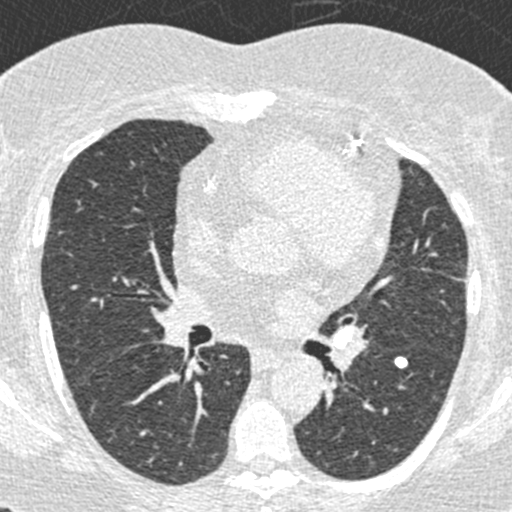
Slice 264/423 of a chest CT, counting up from the lowest; image width 266 mm, slice thickness 0.75 mm. Pulmonary nodule outlined by all four readers; box left=394, top=356, right=408, bottom=369 (the union of the readers' outlines on this slice); longest diameter on this slice 7.4 mm on average over the four outlines (7.2–7.7 mm). The readers' prevailing ratings and who disagreed, for the whole nodule: texture 5/5 (solid) from all four readers; margin 5/5 (circumscribed), all four readers agreeing; sphericity 3/5 (ovoid) by two of four readers; the rest gave 4/5 (one), 5/5 (round) (one); calcification solid calcification, all four readers agreeing; internal structure soft tissue, all four readers agreeing; most readers (three of four) put subtlety at 5/5, others 4/5 (one); malignancy likelihood 1/5, all four readers agreeing. Scale key (1–5): texture non-solid→solid, margin indistinct→circumscribed, sphericity linear→round, subtlety extremely subtle→obvious, malignancy likelihood highly unlikely→highly suspicious of cancer. Box edges are in pixels from the top-left corner of the image.
Scan settings: 120 kVp, B30f reconstruction kernel.